Chest CT, axial plane, 135 kVp, kernel FC01. Slice 33/100 from the bottom of the scan; thickness 3.00 mm; image width 276 mm.
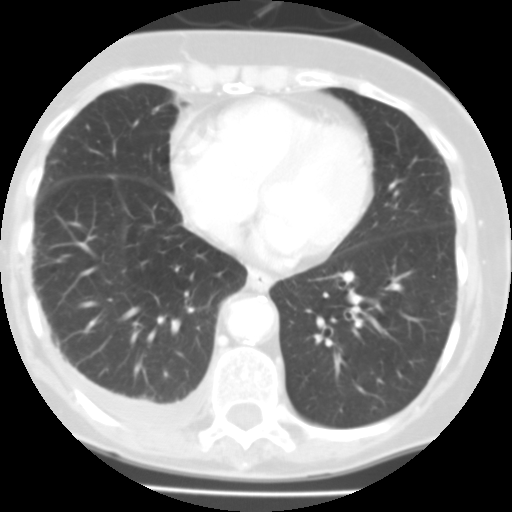
None of the four readers outlined a nodule of 3 mm or more on this slice.